Chest CT, axial plane, 120 kVp, kernel B70f. Slice 163/345 from the bottom of the scan; thickness 2.00 mm; image width 277 mm.
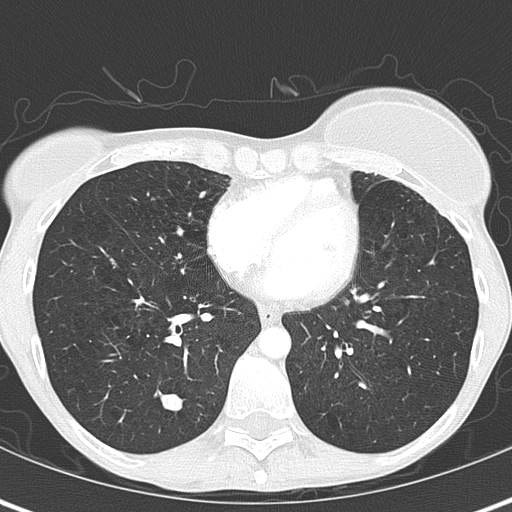
Pulmonary nodule at left=160, top=394, right=183, bottom=412 (box = the union of the readers' outlines on this slice), outlined by all four readers; longest diameter on this slice 13.3 mm on average over the four outlines (13.1–13.6 mm). Ratings, by the readers' most common answer with dissent counted, for the whole nodule: texture 5/5 (solid), all four readers agreeing; margin 5/5 (circumscribed) from all four readers; sphericity split among the readers: 3/5 (ovoid) (two), 5/5 (round) (two); calcification split among the readers: laminated calcification (two), solid calcification (two); internal structure soft tissue from all four readers; subtlety 5/5, all four readers agreeing; malignancy likelihood 1/5 from all four readers. Scale key (1–5): texture non-solid→solid, margin indistinct→circumscribed, sphericity linear→round, subtlety extremely subtle→obvious, malignancy likelihood highly unlikely→highly suspicious of cancer. Box edges are in pixels from the top-left corner of the image.